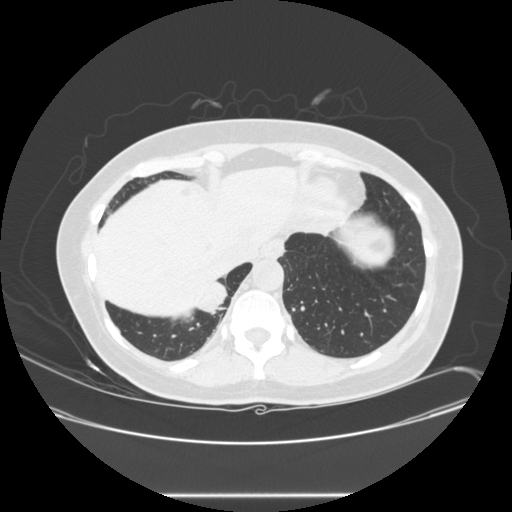
Chest CT, axial plane, 120 kVp, kernel STANDARD. Slice 82/257 from the bottom of the scan; thickness 1.25 mm; image width 400 mm.
Pulmonary nodule, outlined by three of the four readers. Box on this slice left=197, top=281, right=227, bottom=314, the union of the readers' outlines on this slice; longest diameter on this slice 26.9 mm on average over the three outlines (25.2–28.3 mm). The readers' prevailing ratings and who disagreed, for the whole nodule: texture 5/5 (solid) from all three readers; margin 5/5 (circumscribed), all three readers agreeing; sphericity 4/5 from all three readers; calcification absent, all three readers agreeing; internal structure soft tissue, all three readers agreeing; subtlety 5/5 from all three readers; malignancy likelihood split among the readers: 2/5 (one), 4/5 (one), 5/5 (one). Scale key (1–5): texture non-solid→solid, margin indistinct→circumscribed, sphericity linear→round, subtlety extremely subtle→obvious, malignancy likelihood highly unlikely→highly suspicious of cancer. Box edges are in pixels from the top-left corner of the image.